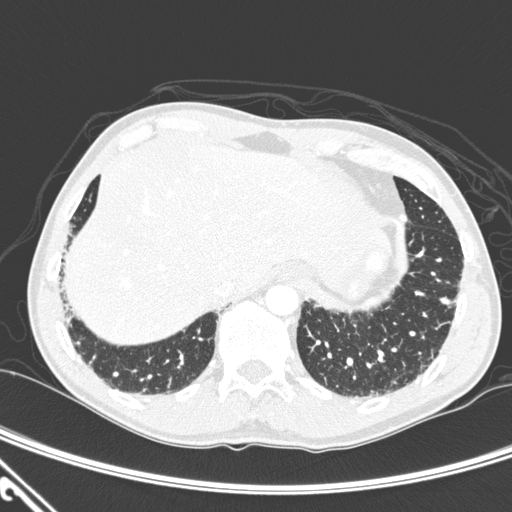
Chest CT, axial plane, 120 kVp, kernel D. Slice 49/276 from the bottom of the scan; thickness 1.00 mm; image width 327 mm.
Pulmonary nodule at left=439, top=296, right=451, bottom=305 (box = the union of the readers' outlines on this slice), outlined by two of the four readers; longest diameter on this slice 8.0 mm on average over the two outlines (7.7–8.3 mm). Ratings, by the readers' most common answer with dissent counted, for the whole nodule: texture 5/5 (solid) from both readers; margin split among the readers: 2/5 (one), 3/5 (one); sphericity split among the readers: 2/5 (one), 4/5 (one); calcification absent, both readers agreeing; internal structure soft tissue from both readers; subtlety split among the readers: 3/5 (one), 5/5 (one); malignancy likelihood 3/5, both readers agreeing. Scale key (1–5): texture non-solid→solid, margin indistinct→circumscribed, sphericity linear→round, subtlety extremely subtle→obvious, malignancy likelihood highly unlikely→highly suspicious of cancer. Box edges are in pixels from the top-left corner of the image.